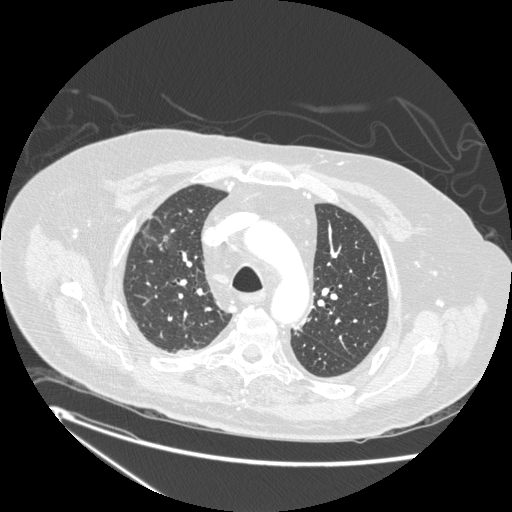
One axial slice (173 of 238, counting up from the lowest) of a chest CT acquired at 120 kVp with the STANDARD kernel; the image is 400 mm wide and the slice is 1.25 mm thick.
Pulmonary nodule outlined by two of the four readers, one of them on this slice; box left=162, top=235, right=168, bottom=241 (the one reader's outline on this slice); longest diameter on this slice 5.6 mm. Ratings across the readers, for the whole nodule: texture 5/5 (solid), both readers agreeing; margin from 2/5 to 4/5 across the two readers; sphericity from 2/5 to 4/5 across the two readers; calcification absent, both readers agreeing; internal structure soft tissue, both readers agreeing; subtlety rated between 4 and 5 out of 5 by the two readers; malignancy likelihood 3/5 from both readers. Scale key (1–5): texture non-solid→solid, margin indistinct→circumscribed, sphericity linear→round, subtlety extremely subtle→obvious, malignancy likelihood highly unlikely→highly suspicious of cancer. Box edges are in pixels from the top-left corner of the image.